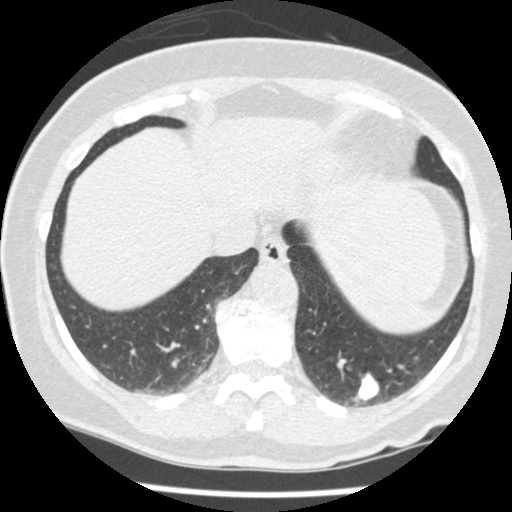
Axial chest CT slice 120 of 465 (counted from the lowest slice); 1.25 mm thick, image width 300 mm. Pulmonary nodule outlined by all four readers; box left=357, top=372, right=380, bottom=401 (the union of the readers' outlines on this slice); longest diameter on this slice 16.4 mm on average over the four outlines (15.0–17.5 mm). The readers' prevailing ratings and who disagreed, for the whole nodule: texture 5/5 (solid) from all four readers; margin 4/5 by two of four readers; the rest gave 3/5 (one), 5/5 (circumscribed) (one); most readers (three of four) put sphericity at 4/5, others 3/5 (ovoid) (one); calcification absent by two of four readers, solid calcification (one), central calcification (one); internal structure soft tissue from all four readers; subtlety 5/5 from all four readers; malignancy likelihood 1/5 by two of four readers; the rest gave 4/5 (one), 5/5 (one). Scale key (1–5): texture non-solid→solid, margin indistinct→circumscribed, sphericity linear→round, subtlety extremely subtle→obvious, malignancy likelihood highly unlikely→highly suspicious of cancer. Box edges are in pixels from the top-left corner of the image.
Scan settings: 120 kVp, STANDARD reconstruction kernel.